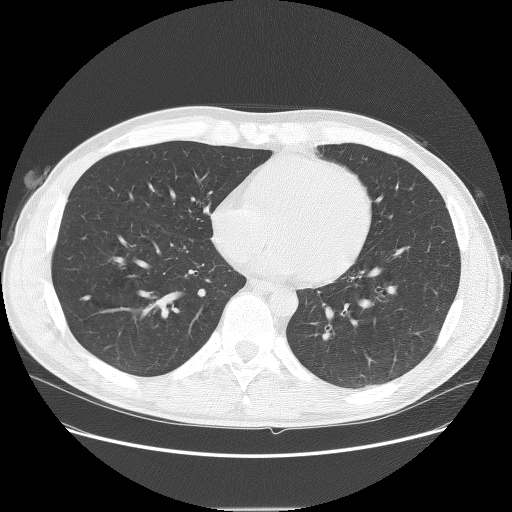
Chest CT, axial plane, 140 kVp, kernel BONE. Slice 43/121 from the bottom of the scan; thickness 2.50 mm; image width 390 mm.
This slice carries no reader outline of a nodule 3 mm or larger.